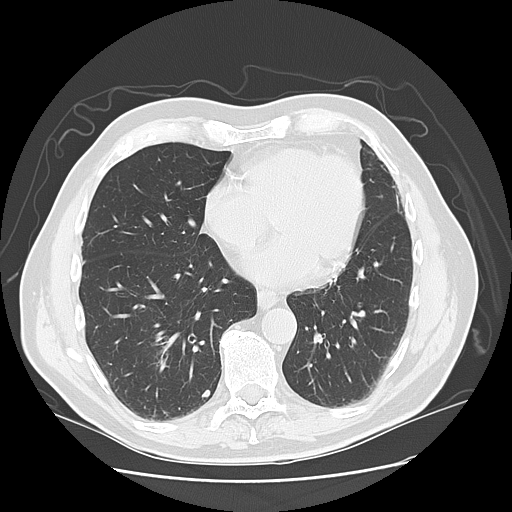
This is axial slice 48 of 131 (slice 1 is the lowest) of a chest CT; the image is 370 mm wide and the slice is 2.50 mm thick. Pulmonary nodule outlined by three of the four readers; box left=202, top=390, right=210, bottom=398 (the union of the readers' outlines on this slice); longest diameter on this slice 7.7–8.2 mm across the three outlines. Ratings across the readers, for the whole nodule: texture 5/5 (solid), all three readers agreeing; margin from 4/5 to 5/5 (circumscribed) across the three readers; sphericity from 2/5 to 3/5 (ovoid) across the three readers; calcification: absent (two), solid calcification (one); internal structure soft tissue from all three readers; subtlety from 3/5 to 5/5 across the three readers; malignancy likelihood rated between 1 and 2 out of 5 by the three readers. Scale key (1–5): texture non-solid→solid, margin indistinct→circumscribed, sphericity linear→round, subtlety extremely subtle→obvious, malignancy likelihood highly unlikely→highly suspicious of cancer. Box edges are in pixels from the top-left corner of the image.
Tube voltage 120 kVp; convolution kernel LUNG.